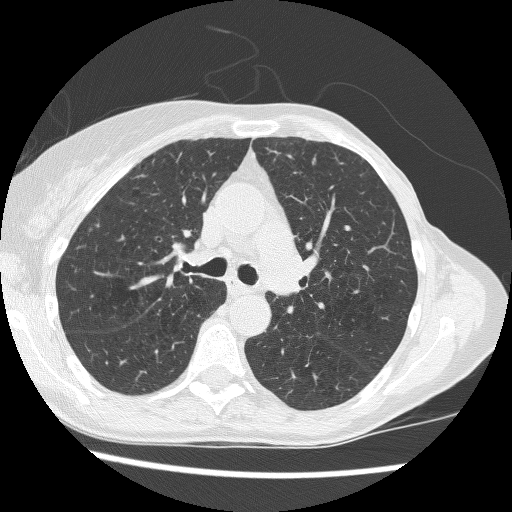
Slice 173/257 of a chest CT, counting up from the lowest; image width 321 mm, slice thickness 1.25 mm. Pulmonary nodule, outlined by one of the four readers. Box on this slice left=87, top=227, right=92, bottom=232, that reader's outline on this slice; longest diameter on this slice 3.7 mm. That reader's ratings, for the whole nodule: texture 5/5 (solid); margin 5/5 (circumscribed); sphericity 4/5; calcification absent; internal structure soft tissue; subtlety 3/5; malignancy likelihood 3/5. Scale key (1–5): texture non-solid→solid, margin indistinct→circumscribed, sphericity linear→round, subtlety extremely subtle→obvious, malignancy likelihood highly unlikely→highly suspicious of cancer. Box edges are in pixels from the top-left corner of the image.
Acquired at 120 kVp and reconstructed with the BONE kernel.